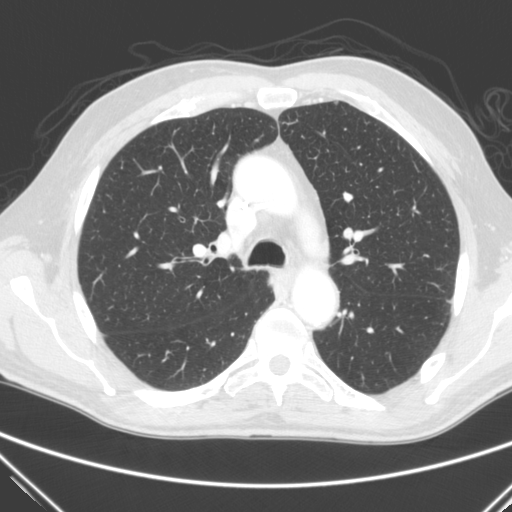
Chest CT, axial plane, 120 kVp, kernel C. Slice 177/290 from the bottom of the scan; thickness 2.00 mm; image width 349 mm.
Pulmonary nodule outlined by one of the four readers; box left=334, top=102, right=338, bottom=105 (that reader's outline on this slice); longest diameter on this slice 3.4 mm. That reader's ratings, for the whole nodule: texture 5/5 (solid); margin 5/5 (circumscribed); sphericity 5/5 (round); calcification absent; internal structure soft tissue; subtlety 5/5; malignancy likelihood 3/5. Scale key (1–5): texture non-solid→solid, margin indistinct→circumscribed, sphericity linear→round, subtlety extremely subtle→obvious, malignancy likelihood highly unlikely→highly suspicious of cancer. Box edges are in pixels from the top-left corner of the image.